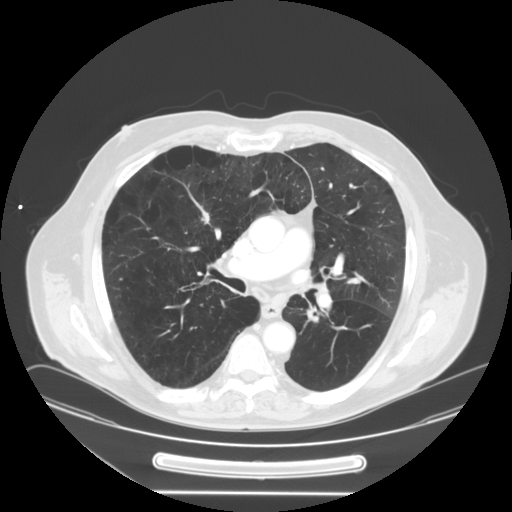
One axial slice (89 of 148, counting up from the lowest) of a chest CT acquired at 120 kVp with the STANDARD kernel; the image is 440 mm wide and the slice is 2.50 mm thick.
Pulmonary nodule outlined three times (the source holds two more outlines, not used), two of them on this slice; box left=201, top=208, right=210, bottom=225 (the union of the readers' outlines on this slice); longest diameter on this slice 12.5 mm on average over the two outlines (10.4–14.7 mm). The readers' prevailing ratings and who disagreed, for the whole nodule: texture 5/5 (solid), all three readers agreeing; margin split among the readers: 2/5 (one), 4/5 (one), 5/5 (circumscribed) (one); most readers (two of three) put sphericity at 2/5, others 3/5 (ovoid) (one); calcification absent from all three readers; internal structure soft tissue from all three readers; subtlety 5/5 from all three readers; malignancy likelihood 5/5 by two of three readers; the rest gave 3/5 (one). Scale key (1–5): texture non-solid→solid, margin indistinct→circumscribed, sphericity linear→round, subtlety extremely subtle→obvious, malignancy likelihood highly unlikely→highly suspicious of cancer. Box edges are in pixels from the top-left corner of the image.